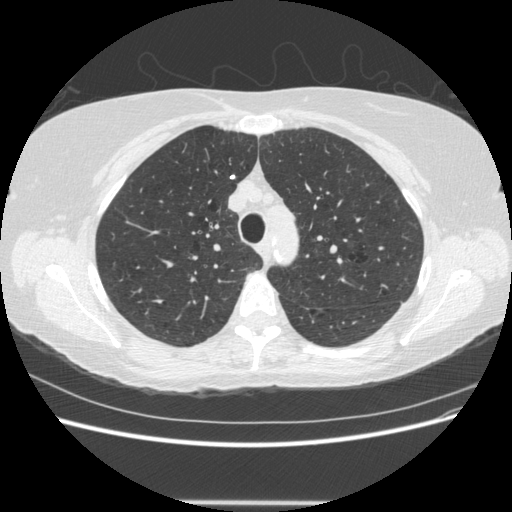
Slice 400/513 of a chest CT, counting up from the lowest; image width 360 mm, slice thickness 1.25 mm. Pulmonary nodule, outlined by two of the four readers. Box on this slice left=229, top=174, right=236, bottom=180, the union of the readers' outlines on this slice; longest diameter on this slice 4.9 mm on average over the two outlines (4.4–5.4 mm). Ratings, by the readers' most common answer with dissent counted, for the whole nodule: texture 5/5 (solid), both readers agreeing; margin 5/5 (circumscribed), both readers agreeing; sphericity 5/5 (round), both readers agreeing; calcification split among the readers: solid calcification (one), absent (one); internal structure soft tissue from both readers; subtlety 3/5 from both readers; malignancy likelihood split among the readers: 1/5 (one), 2/5 (one). Scale key (1–5): texture non-solid→solid, margin indistinct→circumscribed, sphericity linear→round, subtlety extremely subtle→obvious, malignancy likelihood highly unlikely→highly suspicious of cancer. Box edges are in pixels from the top-left corner of the image.
Scan settings: 120 kVp, STANDARD reconstruction kernel.